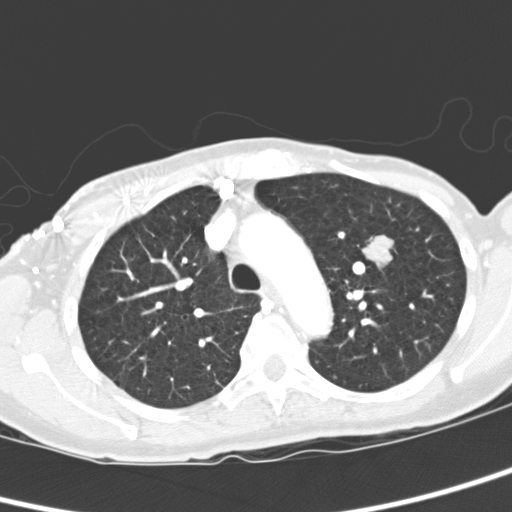
Axial slice 235 of 321 of a chest CT (slice 1 is the lowest), reconstructed with the D kernel at 120 kVp; 2.00 mm slice thickness and 285 mm image width.
Pulmonary nodule, outlined by all four readers. Box on this slice left=361, top=235, right=394, bottom=270, the union of the readers' outlines on this slice; the four outlines give a longest diameter on this slice between 18.1 and 19.8 mm. Ratings across the readers, for the whole nodule: texture 5/5 (solid), all four readers agreeing; margin 5/5 (circumscribed), all four readers agreeing; sphericity from 4/5 to 5/5 (round) across the four readers; calcification absent, all four readers agreeing; internal structure soft tissue from all four readers; subtlety 5/5 from all four readers; malignancy likelihood rated between 2 and 5 out of 5 by the four readers. Scale key (1–5): texture non-solid→solid, margin indistinct→circumscribed, sphericity linear→round, subtlety extremely subtle→obvious, malignancy likelihood highly unlikely→highly suspicious of cancer. Box edges are in pixels from the top-left corner of the image.